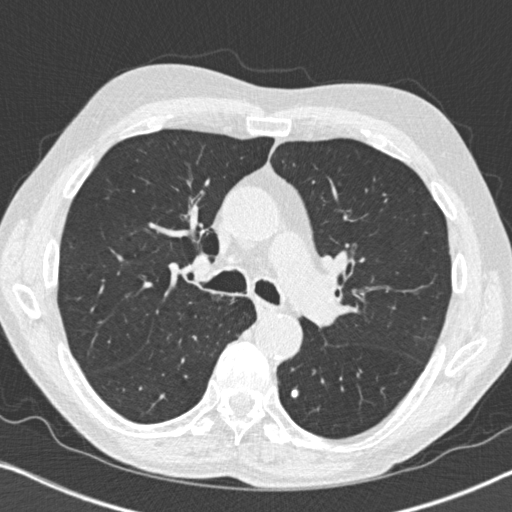
Chest CT, axial plane, 120 kVp, kernel B31f. Slice 495/764 from the bottom of the scan; thickness 1.00 mm; image width 331 mm.
Two pulmonary nodules on this slice, listed from the image's left to its right. (1) Pulmonary nodule, outlined by all four readers. Box on this slice left=289, top=388, right=299, bottom=399, the union of the readers' outlines on this slice; longest diameter on this slice 6.7 mm on average over the four outlines (5.9–7.6 mm). The readers' prevailing ratings and who disagreed, for the whole nodule: texture 5/5 (solid) from all four readers; margin 5/5 (circumscribed) from all four readers; sphericity 5/5 (round) by three of four readers; the rest gave 4/5 (one); calcification solid calcification, all four readers agreeing; internal structure soft tissue, all four readers agreeing; subtlety 5/5, all four readers agreeing; malignancy likelihood 1/5 from all four readers. (2) Pulmonary nodule outlined by two of the four readers, one of them on this slice; box left=356, top=372, right=360, bottom=378 (the one reader's outline on this slice); longest diameter on this slice 4.3 mm. The readers' ratings, as ranges where they differ, for the whole nodule: texture 5/5 (solid) from both readers; margin 5/5 (circumscribed), both readers agreeing; sphericity from 4/5 to 5/5 (round) across the two readers; calcification solid calcification, both readers agreeing; internal structure soft tissue, both readers agreeing; subtlety 5/5 from both readers; malignancy likelihood 1/5 from both readers. Scale key (1–5): texture non-solid→solid, margin indistinct→circumscribed, sphericity linear→round, subtlety extremely subtle→obvious, malignancy likelihood highly unlikely→highly suspicious of cancer. Box edges are in pixels from the top-left corner of the image.